Axial slice 153 of 436 of a chest CT (slice 1 is the lowest), reconstructed with the STANDARD kernel at 120 kVp; 1.25 mm slice thickness and 360 mm image width.
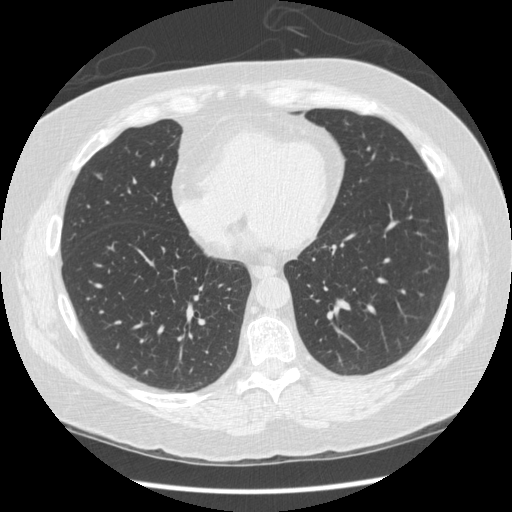
Pulmonary nodule outlined by all four readers, three of them on this slice; box left=95, top=172, right=103, bottom=181 (the union of the readers' outlines on this slice); longest diameter on this slice 7.4 mm on average over the three outlines (6.6–8.5 mm). The readers' prevailing ratings and who disagreed, for the whole nodule: texture 5/5 (solid) from all four readers; margin 4/5 by three of four readers; the rest gave 5/5 (circumscribed) (one); sphericity 5/5 (round) by two of four readers; the rest gave 3/5 (ovoid) (one), 4/5 (one); calcification absent from all four readers; internal structure soft tissue from all four readers; subtlety 4/5 by two of four readers; the rest gave 3/5 (one), 5/5 (one); malignancy likelihood 3/5 by two of four readers; the rest gave 2/5 (one), 4/5 (one). Scale key (1–5): texture non-solid→solid, margin indistinct→circumscribed, sphericity linear→round, subtlety extremely subtle→obvious, malignancy likelihood highly unlikely→highly suspicious of cancer. Box edges are in pixels from the top-left corner of the image.